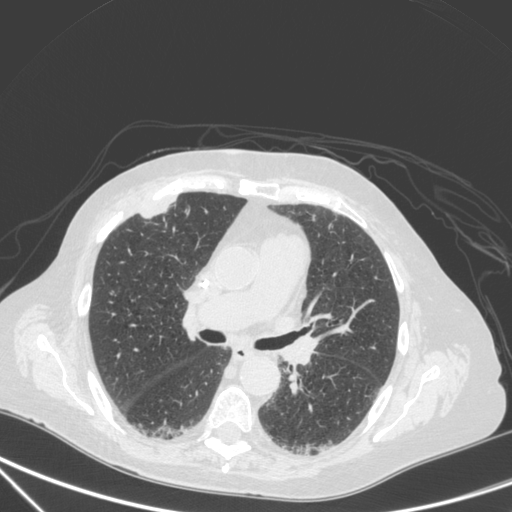
This is axial slice 190 of 350 (slice 1 is the lowest) of a chest CT; the image is 371 mm wide and the slice is 1.50 mm thick. Pulmonary nodule, outlined by one of the four readers. Box on this slice left=141, top=198, right=176, bottom=218, that reader's outline on this slice; longest diameter on this slice 28.2 mm. That reader's ratings, for the whole nodule: texture 5/5 (solid); margin 4/5; sphericity 2/5; calcification absent; internal structure soft tissue; subtlety 5/5; malignancy likelihood 4/5. Scale key (1–5): texture non-solid→solid, margin indistinct→circumscribed, sphericity linear→round, subtlety extremely subtle→obvious, malignancy likelihood highly unlikely→highly suspicious of cancer. Box edges are in pixels from the top-left corner of the image.
Acquired at 120 kVp and reconstructed with the C kernel.